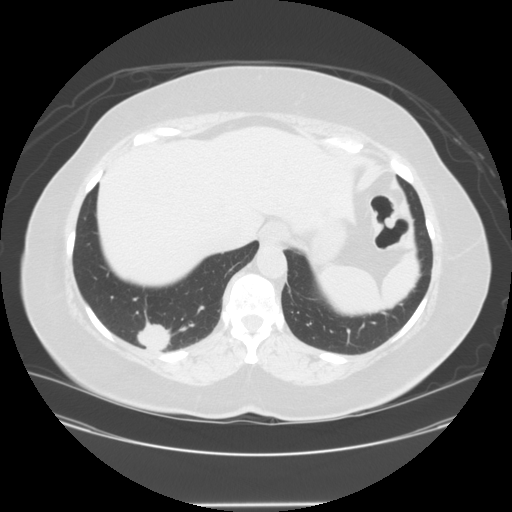
Chest CT, axial plane, 120 kVp, kernel STANDARD. Slice 50/150 from the bottom of the scan; thickness 2.50 mm; image width 420 mm.
Pulmonary nodule outlined by three of the four readers; box left=141, top=323, right=166, bottom=351 (the union of the readers' outlines on this slice); the three outlines give a longest diameter on this slice between 21.5 and 23.1 mm. Ratings across the readers, for the whole nodule: texture 5/5 (solid) from all three readers; margin from 2/5 to 4/5 across the three readers; sphericity from 3/5 (ovoid) to 5/5 (round) across the three readers; calcification absent, all three readers agreeing; internal structure soft tissue, all three readers agreeing; subtlety 5/5 from all three readers; malignancy likelihood 5/5, all three readers agreeing. Scale key (1–5): texture non-solid→solid, margin indistinct→circumscribed, sphericity linear→round, subtlety extremely subtle→obvious, malignancy likelihood highly unlikely→highly suspicious of cancer. Box edges are in pixels from the top-left corner of the image.